One axial slice (133 of 161, counting up from the lowest) of a chest CT acquired at 120 kVp with the BONE kernel; the image is 281 mm wide and the slice is 1.25 mm thick.
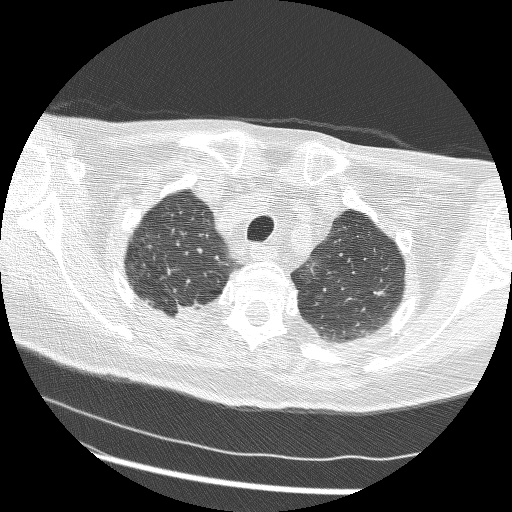
Pulmonary nodule, outlined by one of the four readers. Box on this slice left=377, top=291, right=385, bottom=296, that reader's outline on this slice; longest diameter on this slice 4.9 mm. That reader's ratings, for the whole nodule: texture 5/5 (solid); margin 4/5; sphericity 3/5 (ovoid); calcification absent; internal structure soft tissue; subtlety 2/5; malignancy likelihood 2/5. Scale key (1–5): texture non-solid→solid, margin indistinct→circumscribed, sphericity linear→round, subtlety extremely subtle→obvious, malignancy likelihood highly unlikely→highly suspicious of cancer. Box edges are in pixels from the top-left corner of the image.